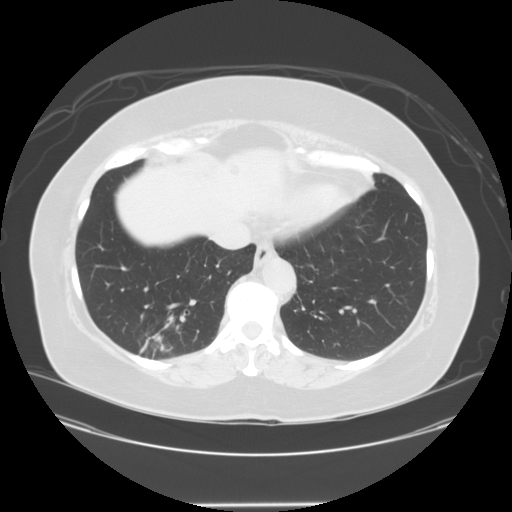
Axial chest CT slice 58 of 150 (counted from the lowest slice); 2.50 mm thick, image width 420 mm. Pulmonary nodule at left=141, top=325, right=178, bottom=356 (box = the union of the readers' outlines on this slice), outlined by three of the four readers; median longest diameter on this slice 29.7 mm (readers' outlines 26.7–32.7 mm). Ratings, median across the readers with their spread, for the whole nodule: texture 5/5 (solid), all three readers agreeing; median margin 4/5 (readers ranged 2/5 to 4/5); sphericity 4/5 at the median of three readers, spread 3/5 (ovoid) to 5/5 (round); calcification absent from all three readers; internal structure soft tissue, all three readers agreeing; subtlety 5/5 from all three readers; malignancy likelihood 5/5, all three readers agreeing. Scale key (1–5): texture non-solid→solid, margin indistinct→circumscribed, sphericity linear→round, subtlety extremely subtle→obvious, malignancy likelihood highly unlikely→highly suspicious of cancer. Box edges are in pixels from the top-left corner of the image.
Scan settings: 120 kVp, STANDARD reconstruction kernel.